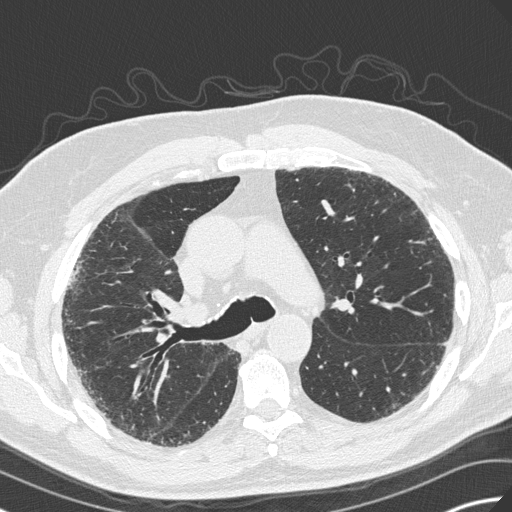
Axial chest CT slice 213 of 330 (counted from the lowest slice); tube voltage 120 kVp, convolution kernel B45f; slices 1.00 mm thick, image width 350 mm.
No nodule 3 mm or larger was outlined here by any reader.